Axial chest CT slice 100 of 181 (counted from the lowest slice); tube voltage 120 kVp, convolution kernel STANDARD; slices 2.50 mm thick, image width 330 mm.
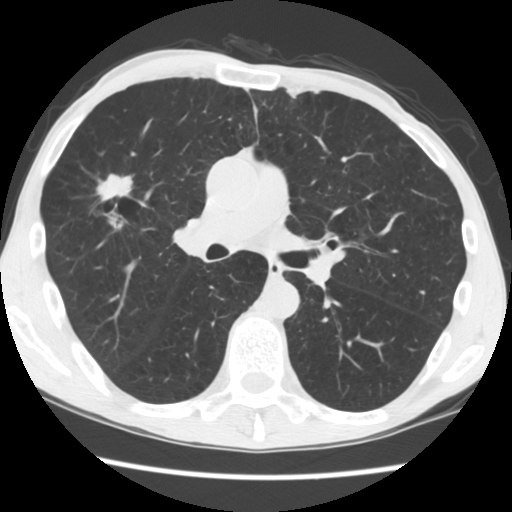
Pulmonary nodule, outlined by all four readers. Box on this slice left=88, top=172, right=136, bottom=232, the union of the readers' outlines on this slice; the four outlines give a longest diameter on this slice between 34.1 and 41.4 mm. The readers' ratings, as ranges where they differ, for the whole nodule: texture from 4/5 to 5/5 (solid) across the four readers; margin from 2/5 to 4/5 across the four readers; sphericity from 2/5 to 5/5 (round) across the four readers; calcification absent from all four readers; internal structure soft tissue, all four readers agreeing; subtlety 5/5, all four readers agreeing; malignancy likelihood 5/5 from all four readers. Scale key (1–5): texture non-solid→solid, margin indistinct→circumscribed, sphericity linear→round, subtlety extremely subtle→obvious, malignancy likelihood highly unlikely→highly suspicious of cancer. Box edges are in pixels from the top-left corner of the image.